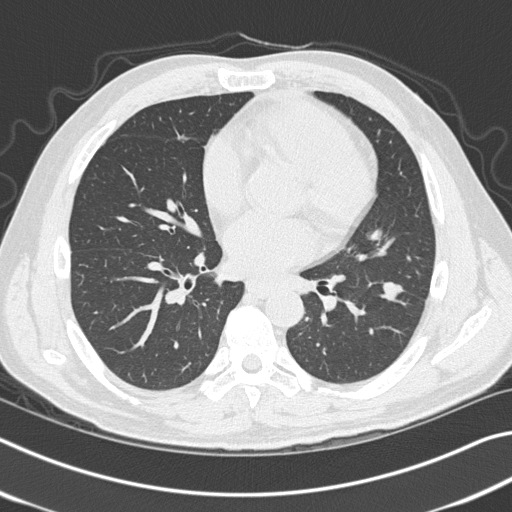
Axial chest CT slice 172 of 327 (counted from the lowest slice); tube voltage 120 kVp, convolution kernel B45f; slices 1.00 mm thick, image width 340 mm.
Pulmonary nodule outlined by all four readers; box left=381, top=281, right=405, bottom=305 (the union of the readers' outlines on this slice); the four outlines give a longest diameter on this slice between 14.7 and 19.3 mm. The readers' ratings, as ranges where they differ, for the whole nodule: texture 5/5 (solid) from all four readers; margin from 4/5 to 5/5 (circumscribed) across the four readers; sphericity from 3/5 (ovoid) to 5/5 (round) across the four readers; calcification absent from all four readers; internal structure soft tissue from all four readers; subtlety from 4/5 to 5/5 across the four readers; malignancy likelihood 3–5/5 (the readers disagree). Scale key (1–5): texture non-solid→solid, margin indistinct→circumscribed, sphericity linear→round, subtlety extremely subtle→obvious, malignancy likelihood highly unlikely→highly suspicious of cancer. Box edges are in pixels from the top-left corner of the image.